Axial chest CT slice 110 of 275 (counted from the lowest slice); tube voltage 120 kVp, convolution kernel D; slices 1.00 mm thick, image width 337 mm.
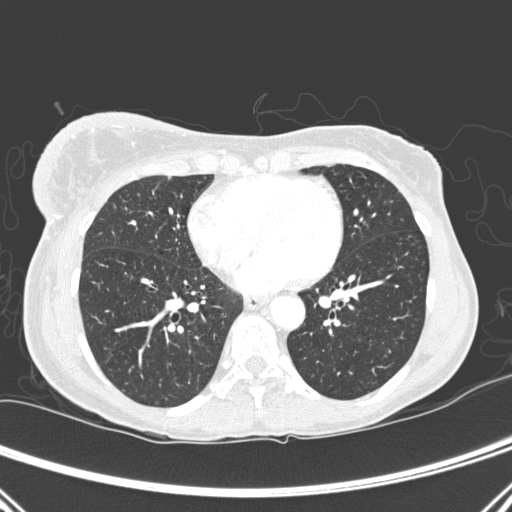
No nodule of 3 mm or larger was outlined by any of the four readers on this slice.